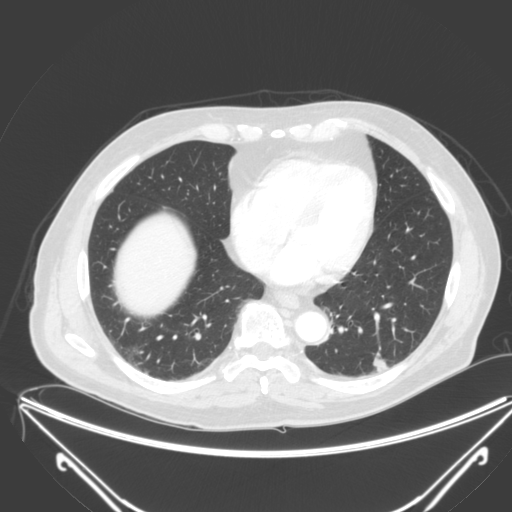
Axial chest CT slice 78 of 250 (counted from the lowest slice); tube voltage 120 kVp, convolution kernel B; slices 2.00 mm thick, image width 427 mm.
Pulmonary nodule, outlined by all four readers. Box on this slice left=372, top=353, right=388, bottom=373, the union of the readers' outlines on this slice; longest diameter on this slice 14.8 mm on average over the four outlines (12.5–16.6 mm). The readers' prevailing ratings and who disagreed, for the whole nodule: texture split among the readers: 4/5 (two), 5/5 (solid) (two); margin 3/5 by two of four readers; the rest gave 2/5 (one), 4/5 (one); most readers (three of four) put sphericity at 3/5 (ovoid), others 5/5 (round) (one); calcification absent, all four readers agreeing; internal structure soft tissue, all four readers agreeing; subtlety 5/5, all four readers agreeing; malignancy likelihood 3/5 by two of four readers; the rest gave 4/5 (one), 5/5 (one). Scale key (1–5): texture non-solid→solid, margin indistinct→circumscribed, sphericity linear→round, subtlety extremely subtle→obvious, malignancy likelihood highly unlikely→highly suspicious of cancer. Box edges are in pixels from the top-left corner of the image.